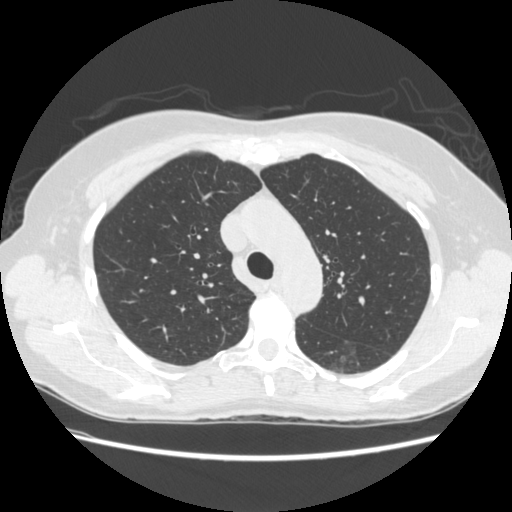
This is axial slice 182 of 261 (slice 1 is the lowest) of a chest CT; the image is 349 mm wide and the slice is 1.25 mm thick. Pulmonary nodule, outlined by two of the four readers. Box on this slice left=329, top=339, right=361, bottom=375, the union of the readers' outlines on this slice; median longest diameter on this slice 24.2 mm (readers' outlines 21.4–27.0 mm). Ratings, median across the readers with their spread, for the whole nodule: texture 1.5/5 at the median of two readers, spread 1/5 (non-solid) to 2/5; margin 1.5/5 at the median of two readers, spread 1/5 (indistinct) to 2/5; median sphericity 4/5 (readers ranged 3/5 (ovoid) to 5/5 (round)); calcification absent from both readers; internal structure soft tissue, both readers agreeing; subtlety 1.5/5 at the median of two readers, spread 1–2; malignancy likelihood 4.5/5 at the median of two readers, spread 4–5. Scale key (1–5): texture non-solid→solid, margin indistinct→circumscribed, sphericity linear→round, subtlety extremely subtle→obvious, malignancy likelihood highly unlikely→highly suspicious of cancer. Box edges are in pixels from the top-left corner of the image.
Acquired at 120 kVp and reconstructed with the STANDARD kernel.